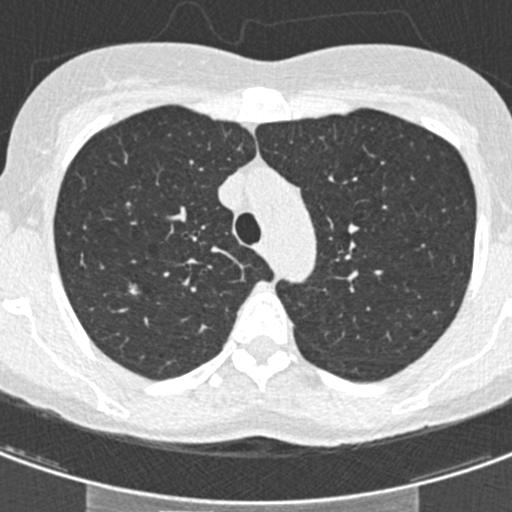
Axial slice 326 of 429 of a chest CT (slice 1 is the lowest), reconstructed with the B30f kernel at 120 kVp; 0.75 mm slice thickness and 275 mm image width.
Pulmonary nodule, outlined by all four readers. Box on this slice left=128, top=282, right=141, bottom=298, the union of the readers' outlines on this slice; the four outlines give a longest diameter on this slice between 6.6 and 9.6 mm. Ratings across the readers, for the whole nodule: texture from 3/5 (part-solid) to 4/5 across the four readers; margin from 1/5 (indistinct) to 4/5 across the four readers; sphericity from 2/5 to 5/5 (round) across the four readers; calcification absent from all four readers; internal structure soft tissue from all four readers; subtlety from 3/5 to 5/5 across the four readers; malignancy likelihood from 3/5 to 4/5 across the four readers. Scale key (1–5): texture non-solid→solid, margin indistinct→circumscribed, sphericity linear→round, subtlety extremely subtle→obvious, malignancy likelihood highly unlikely→highly suspicious of cancer. Box edges are in pixels from the top-left corner of the image.